Axial chest CT slice 72 of 103 (counted from the lowest slice); tube voltage 135 kVp, convolution kernel FC01; slices 3.00 mm thick, image width 378 mm.
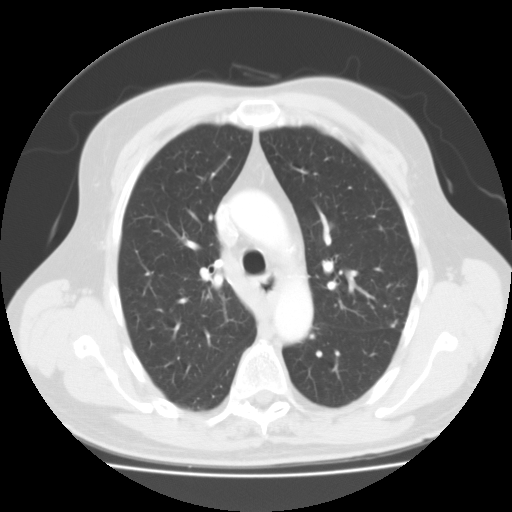
Pulmonary nodule outlined by three of the four readers, one of them on this slice; box left=390, top=319, right=398, bottom=328 (the one reader's outline on this slice); longest diameter on this slice 8.4 mm. The readers' ratings, as ranges where they differ, for the whole nodule: texture 5/5 (solid) from all three readers; margin from 2/5 to 5/5 (circumscribed) across the three readers; sphericity from 4/5 to 5/5 (round) across the three readers; calcification split among the readers: central calcification (one), solid calcification (one), absent (one); internal structure soft tissue, all three readers agreeing; subtlety 5/5 from all three readers; malignancy likelihood from 1/5 to 5/5 across the three readers. Scale key (1–5): texture non-solid→solid, margin indistinct→circumscribed, sphericity linear→round, subtlety extremely subtle→obvious, malignancy likelihood highly unlikely→highly suspicious of cancer. Box edges are in pixels from the top-left corner of the image.